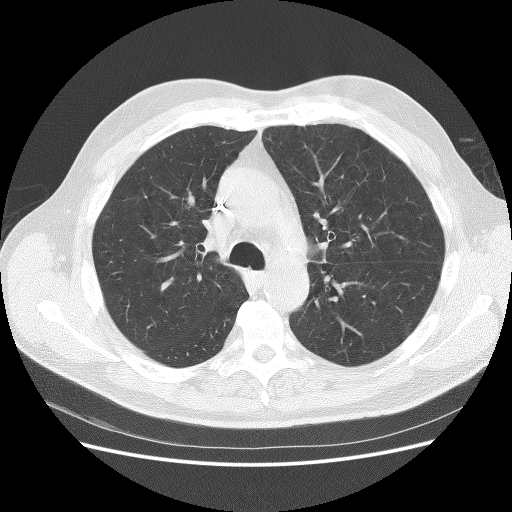
One axial slice (100 of 137, counting up from the lowest) of a chest CT acquired at 140 kVp with the BONE kernel; the image is 370 mm wide and the slice is 2.50 mm thick.
Pulmonary nodule outlined by all four readers, two of them on this slice; box left=209, top=267, right=213, bottom=270 (the union of the readers' outlines on this slice); median longest diameter on this slice 3.6 mm (readers' outlines 3.6 mm). Ratings, median across the readers with their spread, for the whole nodule: texture 5/5 (solid) at the median of four readers, spread 4/5 to 5/5 (solid); margin 4/5 at the median of four readers, spread 4/5 to 5/5 (circumscribed); median sphericity 4/5 (readers ranged 4/5 to 5/5 (round)); calcification absent, all four readers agreeing; internal structure soft tissue from all four readers; median subtlety 3/5 (readers ranged 3–4); malignancy likelihood 3/5 at the median of four readers, spread 2–4. Scale key (1–5): texture non-solid→solid, margin indistinct→circumscribed, sphericity linear→round, subtlety extremely subtle→obvious, malignancy likelihood highly unlikely→highly suspicious of cancer. Box edges are in pixels from the top-left corner of the image.